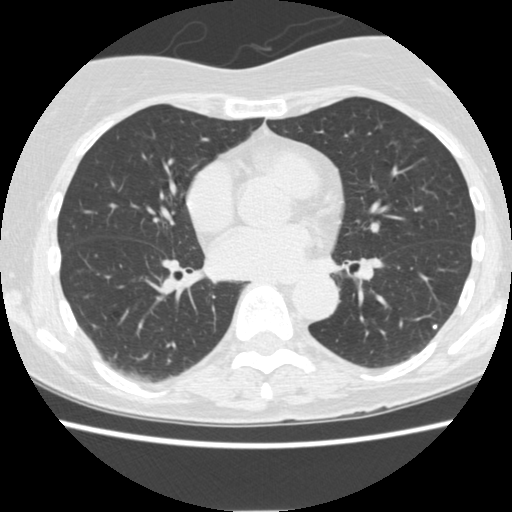
Slice 203/484 of a chest CT, counting up from the lowest; image width 320 mm, slice thickness 1.25 mm. Pulmonary nodule at left=431, top=325, right=436, bottom=329 (box = that reader's outline on this slice), outlined by one of the four readers; longest diameter on this slice 3.6 mm. Ratings by that reader, for the whole nodule: texture 5/5 (solid); margin 5/5 (circumscribed); sphericity 4/5; calcification solid calcification; internal structure soft tissue; subtlety 5/5; malignancy likelihood 1/5. Scale key (1–5): texture non-solid→solid, margin indistinct→circumscribed, sphericity linear→round, subtlety extremely subtle→obvious, malignancy likelihood highly unlikely→highly suspicious of cancer. Box edges are in pixels from the top-left corner of the image.
Acquired at 120 kVp and reconstructed with the STANDARD kernel.